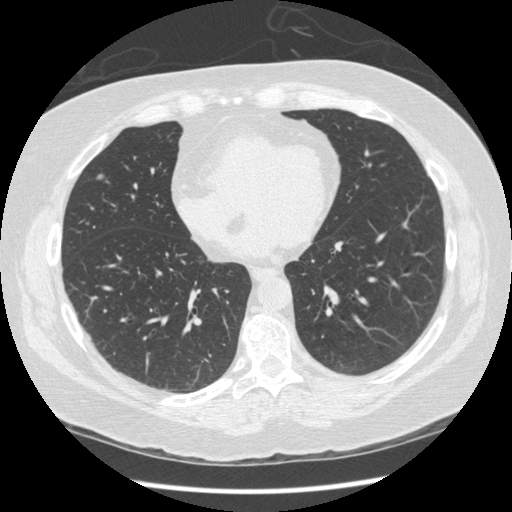
Axial chest CT slice 160 of 436 (counted from the lowest slice); 1.25 mm thick, image width 360 mm. Pulmonary nodule, outlined by all four readers. Box on this slice left=95, top=173, right=105, bottom=180, the union of the readers' outlines on this slice; median longest diameter on this slice 6.8 mm (readers' outlines 4.3–7.2 mm). Median ratings and the readers' spread, for the whole nodule: texture 5/5 (solid) from all four readers; margin 4/5 at the median of four readers, spread 4/5 to 5/5 (circumscribed); median sphericity 4.5/5 (readers ranged 3/5 (ovoid) to 5/5 (round)); calcification absent, all four readers agreeing; internal structure soft tissue from all four readers; median subtlety 4/5 (readers ranged 3–5); median malignancy likelihood 3/5 (readers ranged 2–4). Scale key (1–5): texture non-solid→solid, margin indistinct→circumscribed, sphericity linear→round, subtlety extremely subtle→obvious, malignancy likelihood highly unlikely→highly suspicious of cancer. Box edges are in pixels from the top-left corner of the image.
Tube voltage 120 kVp; convolution kernel STANDARD.